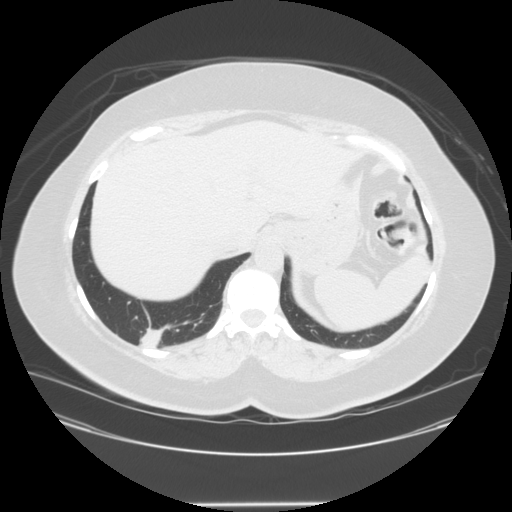
Axial slice 46 of 150 of a chest CT (slice 1 is the lowest), reconstructed with the STANDARD kernel at 120 kVp; 2.50 mm slice thickness and 420 mm image width.
Pulmonary nodule at left=136, top=326, right=159, bottom=346 (box = the union of the readers' outlines on this slice), outlined by three of the four readers; median longest diameter on this slice 18.0 mm (readers' outlines 18.0–20.4 mm). Ratings, median across the readers with their spread, for the whole nodule: texture 5/5 (solid), all three readers agreeing; margin 4/5 at the median of three readers, spread 2/5 to 4/5; sphericity 4/5 at the median of three readers, spread 3/5 (ovoid) to 5/5 (round); calcification absent, all three readers agreeing; internal structure soft tissue from all three readers; subtlety 5/5, all three readers agreeing; malignancy likelihood 5/5 from all three readers. Scale key (1–5): texture non-solid→solid, margin indistinct→circumscribed, sphericity linear→round, subtlety extremely subtle→obvious, malignancy likelihood highly unlikely→highly suspicious of cancer. Box edges are in pixels from the top-left corner of the image.